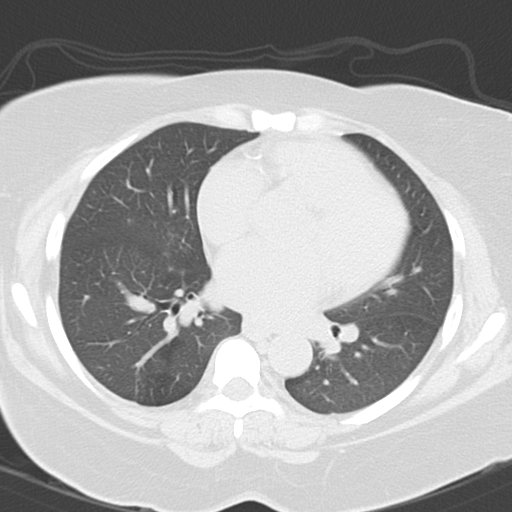
Chest CT, axial plane, 120 kVp, kernel B45f. Slice 57/101 from the bottom of the scan; thickness 3.00 mm; image width 300 mm.
This slice carries no reader outline of a nodule 3 mm or larger.